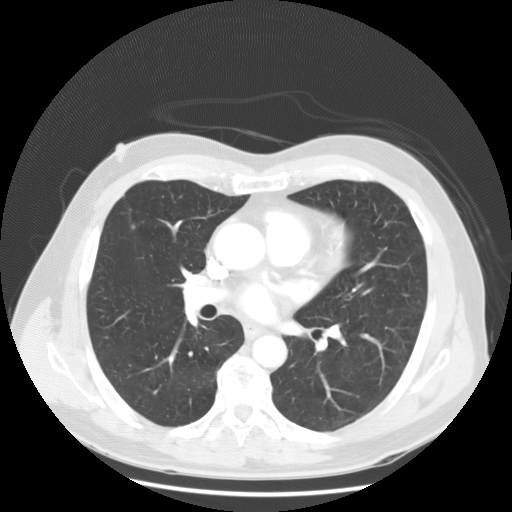
Axial chest CT slice 74 of 129 (counted from the lowest slice); tube voltage 120 kVp, convolution kernel STANDARD; slices 2.50 mm thick, image width 400 mm.
Pulmonary nodule at left=130, top=223, right=137, bottom=231 (box = the union of the readers' outlines on this slice), outlined by all four readers; the four outlines give a longest diameter on this slice between 5.2 and 7.0 mm. The readers' ratings, as ranges where they differ, for the whole nodule: texture from 3/5 (part-solid) to 5/5 (solid) across the four readers; margin from 2/5 to 5/5 (circumscribed) across the four readers; sphericity from 4/5 to 5/5 (round) across the four readers; calcification absent, all four readers agreeing; internal structure soft tissue from all four readers; subtlety 2–5/5 (the readers disagree); malignancy likelihood from 2/5 to 3/5 across the four readers. Scale key (1–5): texture non-solid→solid, margin indistinct→circumscribed, sphericity linear→round, subtlety extremely subtle→obvious, malignancy likelihood highly unlikely→highly suspicious of cancer. Box edges are in pixels from the top-left corner of the image.